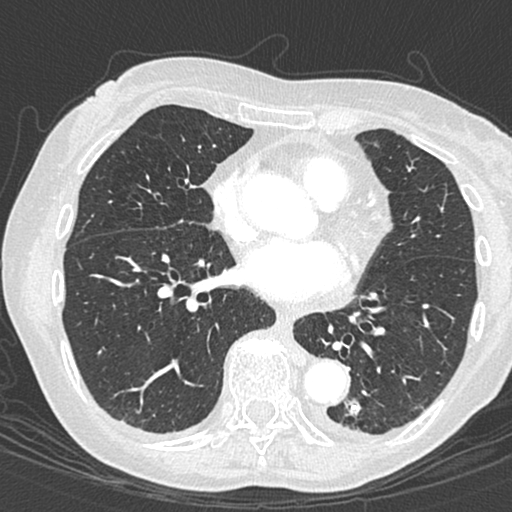
One axial slice (147 of 301, counting up from the lowest) of a chest CT acquired at 120 kVp with the B45f kernel; the image is 280 mm wide and the slice is 1.00 mm thick.
Pulmonary nodule at left=349, top=400, right=362, bottom=416 (box = the union of the readers' outlines on this slice), outlined by three of the four readers; longest diameter on this slice 6.1 mm on average over the three outlines (3.2–9.1 mm). The readers' prevailing ratings and who disagreed, for the whole nodule: texture 5/5 (solid) from all three readers; margin 5/5 (circumscribed) by two of three readers; the rest gave 3/5 (one); sphericity split among the readers: 3/5 (ovoid) (one), 4/5 (one), 5/5 (round) (one); calcification solid calcification by two of three readers, central calcification (one); internal structure soft tissue, all three readers agreeing; most readers (two of three) put subtlety at 5/5, others 4/5 (one); malignancy likelihood 1/5, all three readers agreeing. Scale key (1–5): texture non-solid→solid, margin indistinct→circumscribed, sphericity linear→round, subtlety extremely subtle→obvious, malignancy likelihood highly unlikely→highly suspicious of cancer. Box edges are in pixels from the top-left corner of the image.